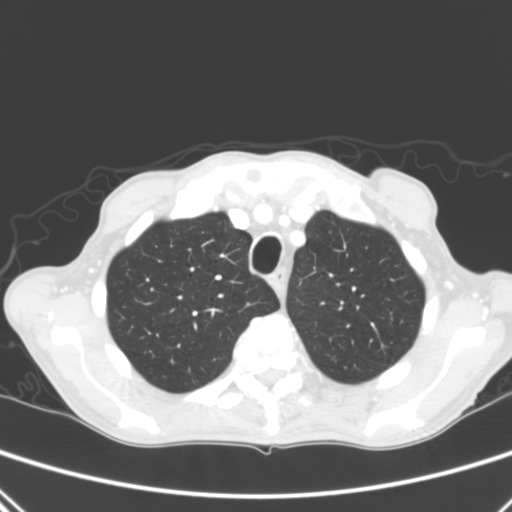
Slice 234/290 of a chest CT, counting up from the lowest; image width 327 mm, slice thickness 2.00 mm. This slice carries no reader outline of a nodule 3 mm or larger.
Acquired at 120 kVp and reconstructed with the B kernel.